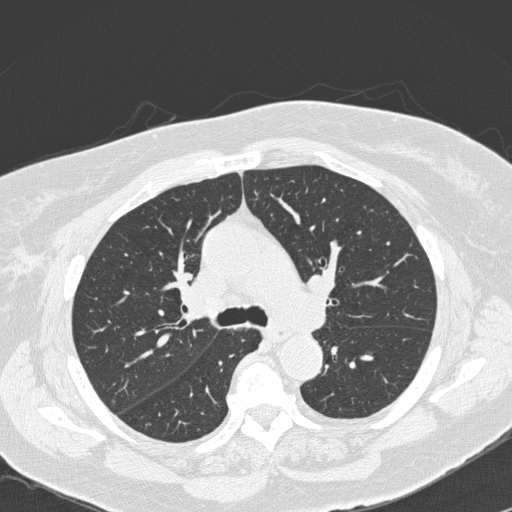
Slice 156/280 of a chest CT, counting up from the lowest; image width 341 mm, slice thickness 1.00 mm. No nodule 3 mm or larger was outlined here by any reader.
Tube voltage 120 kVp; convolution kernel D.